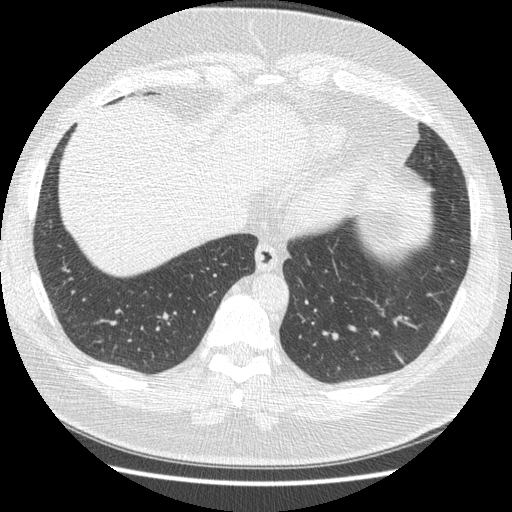
One axial slice (80 of 421, counting up from the lowest) of a chest CT acquired at 120 kVp with the STANDARD kernel; the image is 360 mm wide and the slice is 1.25 mm thick.
Pulmonary nodule outlined four times (the source holds four more outlines, not used), two of them on this slice; box left=395, top=351, right=405, bottom=364 (the union of the readers' outlines on this slice); median longest diameter on this slice 8.0 mm (readers' outlines 4.5–11.5 mm). Median ratings and the readers' spread, for the whole nodule: median texture 5/5 (solid) (readers ranged 4/5 to 5/5 (solid)); median margin 4/5 (readers ranged 3/5 to 4/5); median sphericity 2.5/5 (readers ranged 2/5 to 4/5); calcification absent from all four readers; internal structure soft tissue, all four readers agreeing; median subtlety 5/5 (readers ranged 4–5); median malignancy likelihood 3.5/5 (readers ranged 2–5). Scale key (1–5): texture non-solid→solid, margin indistinct→circumscribed, sphericity linear→round, subtlety extremely subtle→obvious, malignancy likelihood highly unlikely→highly suspicious of cancer. Box edges are in pixels from the top-left corner of the image.